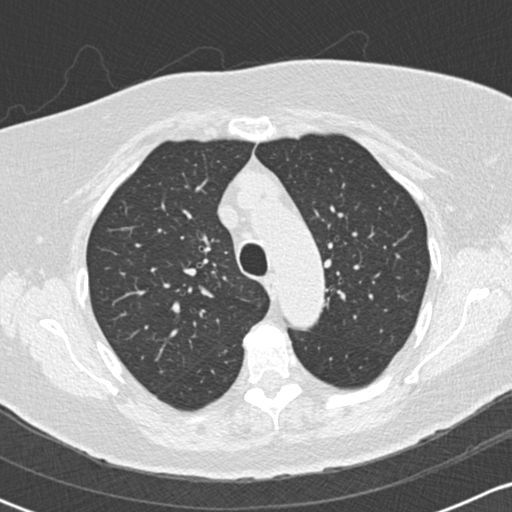
Axial chest CT slice 126 of 172 (counted from the lowest slice); tube voltage 120 kVp, convolution kernel B30f; slices 2.00 mm thick, image width 310 mm.
Pulmonary nodule at left=189, top=236, right=194, bottom=241 (box = that reader's outline on this slice), outlined by one of the four readers; longest diameter on this slice 3.9 mm. Ratings by that reader, for the whole nodule: texture 1/5 (non-solid); margin 1/5 (indistinct); sphericity 2/5; calcification absent; internal structure soft tissue; subtlety 1/5; malignancy likelihood 4/5. Scale key (1–5): texture non-solid→solid, margin indistinct→circumscribed, sphericity linear→round, subtlety extremely subtle→obvious, malignancy likelihood highly unlikely→highly suspicious of cancer. Box edges are in pixels from the top-left corner of the image.